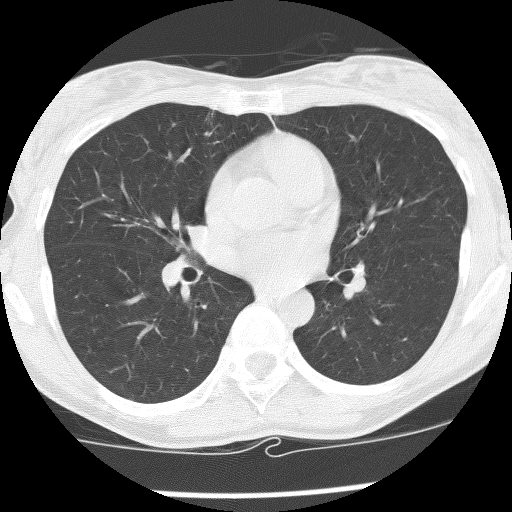
Axial slice 74 of 131 of a chest CT (slice 1 is the lowest), reconstructed with the BONE kernel at 140 kVp; 2.50 mm slice thickness and 280 mm image width.
No nodule 3 mm or larger was outlined here by any reader.